Axial slice 380 of 481 of a chest CT (slice 1 is the lowest), reconstructed with the STANDARD kernel at 120 kVp; 1.25 mm slice thickness and 360 mm image width.
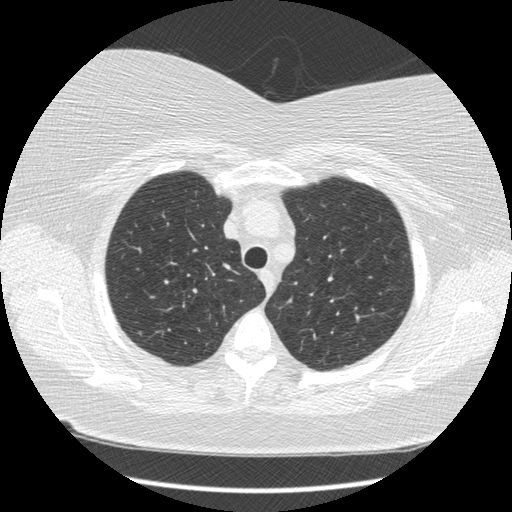
Pulmonary nodule, outlined by one of the four readers. Box on this slice left=138, top=330, right=142, bottom=335, that reader's outline on this slice; longest diameter on this slice 3.8 mm. Ratings by that reader, for the whole nodule: texture 4/5; margin 5/5 (circumscribed); sphericity 4/5; calcification absent; internal structure soft tissue; subtlety 5/5; malignancy likelihood 3/5. Scale key (1–5): texture non-solid→solid, margin indistinct→circumscribed, sphericity linear→round, subtlety extremely subtle→obvious, malignancy likelihood highly unlikely→highly suspicious of cancer. Box edges are in pixels from the top-left corner of the image.